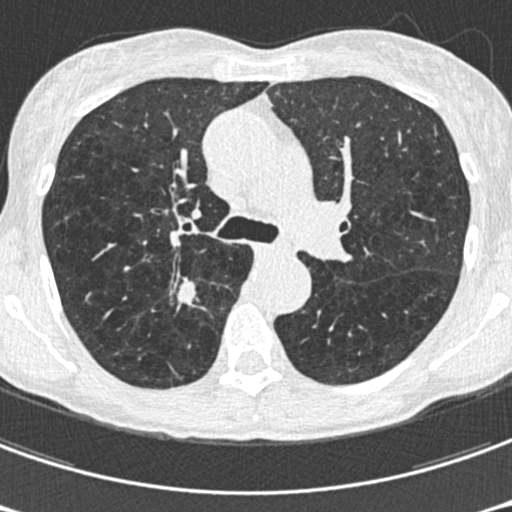
One axial slice (401 of 633, counting up from the lowest) of a chest CT acquired at 120 kVp with the B30f kernel; the image is 277 mm wide and the slice is 0.60 mm thick.
Pulmonary nodule, outlined by all four readers. Box on this slice left=176, top=277, right=196, bottom=305, the union of the readers' outlines on this slice; longest diameter on this slice 14.8 mm on average over the four outlines (13.8–15.9 mm). Ratings, by the readers' most common answer with dissent counted, for the whole nodule: texture 5/5 (solid) from all four readers; margin 2/5 by two of four readers; the rest gave 1/5 (indistinct) (one), 3/5 (one); sphericity 3/5 (ovoid) by two of four readers; the rest gave 2/5 (one), 4/5 (one); calcification absent, all four readers agreeing; internal structure soft tissue from all four readers; most readers (three of four) put subtlety at 5/5, others 4/5 (one); malignancy likelihood 5/5 by three of four readers; the rest gave 4/5 (one). Scale key (1–5): texture non-solid→solid, margin indistinct→circumscribed, sphericity linear→round, subtlety extremely subtle→obvious, malignancy likelihood highly unlikely→highly suspicious of cancer. Box edges are in pixels from the top-left corner of the image.